Axial slice 259 of 500 of a chest CT (slice 1 is the lowest), reconstructed with the STANDARD kernel at 120 kVp; 1.25 mm slice thickness and 360 mm image width.
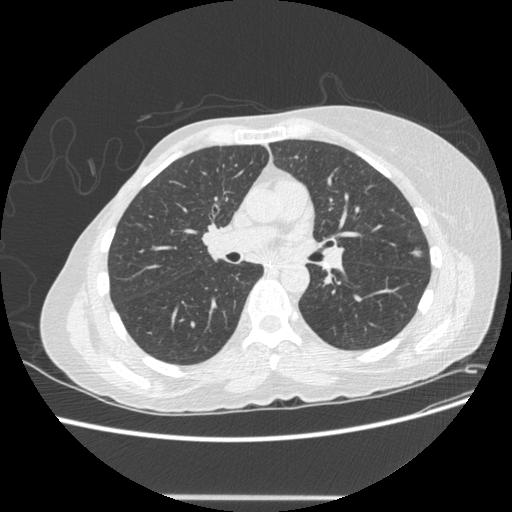
Pulmonary nodule outlined by all four readers; box left=411, top=247, right=422, bottom=257 (the union of the readers' outlines on this slice); longest diameter on this slice 7.2–7.9 mm across the four outlines. Ratings across the readers, for the whole nodule: texture from 1/5 (non-solid) to 5/5 (solid) across the four readers; margin from 1/5 (indistinct) to 5/5 (circumscribed) across the four readers; sphericity from 3/5 (ovoid) to 5/5 (round) across the four readers; calcification absent from all four readers; internal structure soft tissue from all four readers; subtlety 3–5/5 (the readers disagree); malignancy likelihood 3–5/5 (the readers disagree). Scale key (1–5): texture non-solid→solid, margin indistinct→circumscribed, sphericity linear→round, subtlety extremely subtle→obvious, malignancy likelihood highly unlikely→highly suspicious of cancer. Box edges are in pixels from the top-left corner of the image.